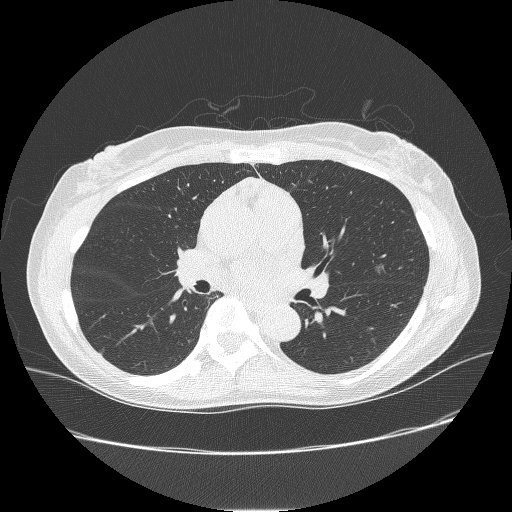
One axial slice (144 of 238, counting up from the lowest) of a chest CT acquired at 120 kVp with the BONE kernel; the image is 360 mm wide and the slice is 1.25 mm thick.
Pulmonary nodule outlined by three of the four readers; box left=374, top=263, right=386, bottom=274 (the union of the readers' outlines on this slice); the three outlines give a longest diameter on this slice between 8.0 and 9.9 mm. Ratings across the readers, for the whole nodule: texture from 1/5 (non-solid) to 2/5 across the three readers; margin from 1/5 (indistinct) to 2/5 across the three readers; sphericity from 4/5 to 5/5 (round) across the three readers; calcification absent, all three readers agreeing; internal structure soft tissue from all three readers; subtlety from 3/5 to 4/5 across the three readers; malignancy likelihood 3–4/5 (the readers disagree). Scale key (1–5): texture non-solid→solid, margin indistinct→circumscribed, sphericity linear→round, subtlety extremely subtle→obvious, malignancy likelihood highly unlikely→highly suspicious of cancer. Box edges are in pixels from the top-left corner of the image.